Axial chest CT slice 248 of 417 (counted from the lowest slice); tube voltage 120 kVp, convolution kernel STANDARD; slices 1.25 mm thick, image width 360 mm.
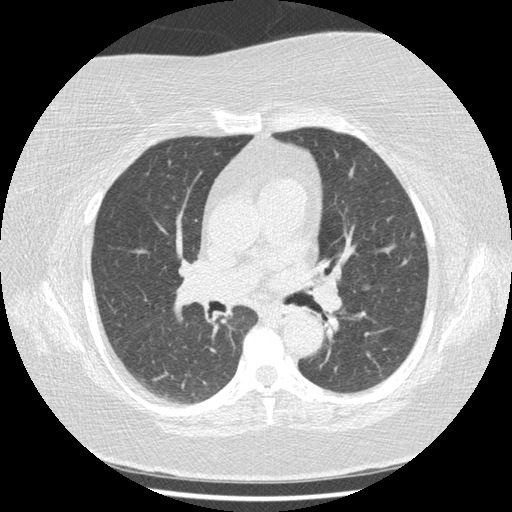
Two pulmonary nodules are outlined on this slice; from the image's left to its right: (1) Pulmonary nodule, outlined by all four readers, three of them on this slice. Box on this slice left=360, top=285, right=371, bottom=291, the union of the readers' outlines on this slice; median longest diameter on this slice 6.7 mm (readers' outlines 3.5–8.0 mm). Median ratings and the readers' spread, for the whole nodule: texture 5/5 (solid), all four readers agreeing; median margin 4/5 (readers ranged 4/5 to 5/5 (circumscribed)); median sphericity 3.5/5 (readers ranged 3/5 (ovoid) to 5/5 (round)); calcification absent, all four readers agreeing; internal structure soft tissue from all four readers; median subtlety 4.5/5 (readers ranged 4–5); malignancy likelihood 3/5 at the median of four readers, spread 3–4. (2) Pulmonary nodule at left=410, top=235, right=416, bottom=239 (box = that reader's outline on this slice), outlined by one of the four readers; longest diameter on this slice 4.7 mm. Ratings by that reader, for the whole nodule: texture 4/5; margin 2/5; sphericity 4/5; calcification absent; internal structure soft tissue; subtlety 5/5; malignancy likelihood 3/5. Scale key (1–5): texture non-solid→solid, margin indistinct→circumscribed, sphericity linear→round, subtlety extremely subtle→obvious, malignancy likelihood highly unlikely→highly suspicious of cancer. Box edges are in pixels from the top-left corner of the image.